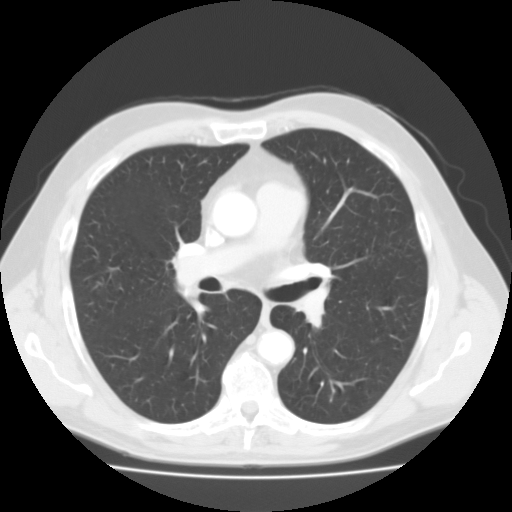
Chest CT, axial plane, 135 kVp, kernel FC01. Slice 65/109 from the bottom of the scan; thickness 3.00 mm; image width 369 mm.
No nodule of 3 mm or larger was outlined by any of the four readers on this slice.